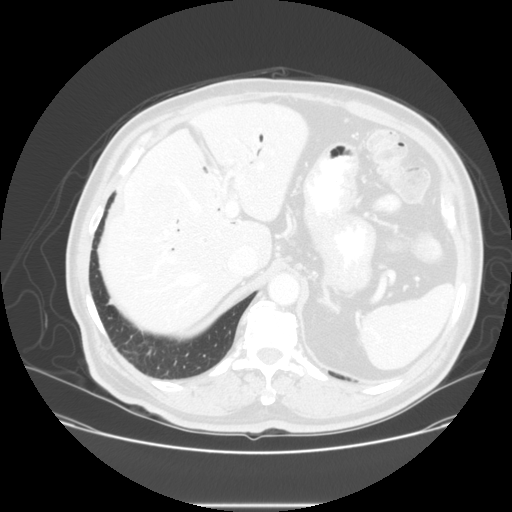
One axial slice (33 of 133, counting up from the lowest) of a chest CT acquired at 140 kVp with the STANDARD kernel; the image is 400 mm wide and the slice is 2.50 mm thick.
Pulmonary nodule, outlined by all four readers, three of them on this slice. Box on this slice left=104, top=299, right=113, bottom=306, the union of the readers' outlines on this slice; median longest diameter on this slice 3.9 mm (readers' outlines 2.8–7.4 mm). Median ratings and the readers' spread, for the whole nodule: texture 5/5 (solid), all four readers agreeing; margin 4/5 at the median of four readers, spread 4/5 to 5/5 (circumscribed); sphericity 3/5 (ovoid) at the median of four readers, spread 2/5 to 5/5 (round); calcification absent, all four readers agreeing; internal structure soft tissue, all four readers agreeing; median subtlety 3.5/5 (readers ranged 3–4); malignancy likelihood 3/5 at the median of four readers, spread 2–3. Scale key (1–5): texture non-solid→solid, margin indistinct→circumscribed, sphericity linear→round, subtlety extremely subtle→obvious, malignancy likelihood highly unlikely→highly suspicious of cancer. Box edges are in pixels from the top-left corner of the image.